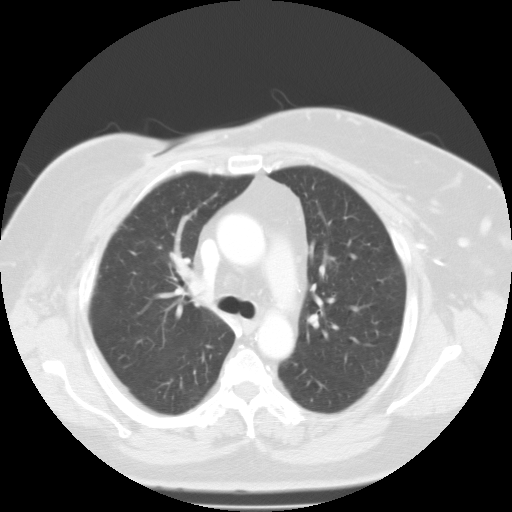
Axial chest CT slice 80 of 110 (counted from the lowest slice); 3.00 mm thick, image width 375 mm. The readers outlined no nodule of 3 mm or more on this slice.
Tube voltage 135 kVp; convolution kernel FC01.